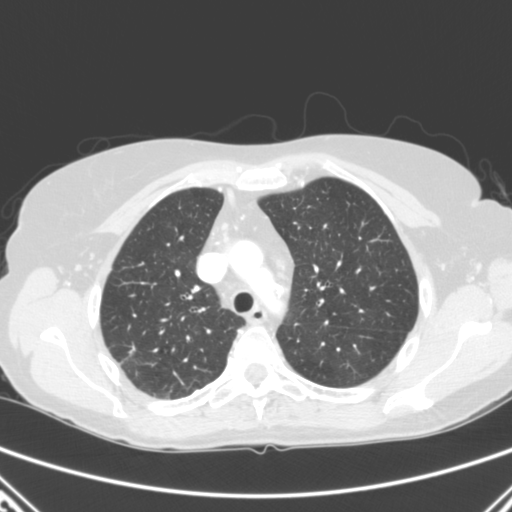
Chest CT, axial plane, 120 kVp, kernel B. Slice 203/280 from the bottom of the scan; thickness 2.00 mm; image width 346 mm.
Pulmonary nodule at left=119, top=346, right=136, bottom=365 (box = the union of the readers' outlines on this slice), outlined three times (the source holds two more outlines, not used), two of them on this slice; longest diameter on this slice 10.6 mm on average over the two outlines (6.7–14.5 mm). The readers' prevailing ratings and who disagreed, for the whole nodule: most readers (two of three) put texture at 5/5 (solid), others 4/5 (one); most readers (two of three) put margin at 3/5, others 4/5 (one); sphericity split among the readers: 2/5 (one), 3/5 (ovoid) (one), 5/5 (round) (one); calcification absent, all three readers agreeing; internal structure soft tissue from all three readers; subtlety 5/5 from all three readers; malignancy likelihood 5/5 by two of three readers; the rest gave 4/5 (one). Scale key (1–5): texture non-solid→solid, margin indistinct→circumscribed, sphericity linear→round, subtlety extremely subtle→obvious, malignancy likelihood highly unlikely→highly suspicious of cancer. Box edges are in pixels from the top-left corner of the image.